Axial slice 37 of 133 of a chest CT (slice 1 is the lowest), reconstructed with the LUNG kernel at 120 kVp; 2.50 mm slice thickness and 360 mm image width.
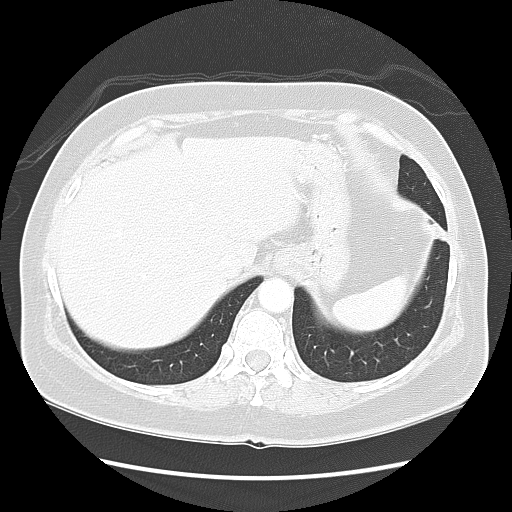
Pulmonary nodule at left=429, top=223, right=449, bottom=241 (box = the union of the readers' outlines on this slice), outlined by all four readers; median longest diameter on this slice 15.6 mm (readers' outlines 12.9–16.4 mm). Ratings, median across the readers with their spread, for the whole nodule: texture 5/5 (solid) at the median of four readers, spread 4/5 to 5/5 (solid); median margin 5/5 (circumscribed) (readers ranged 4/5 to 5/5 (circumscribed)); sphericity 3.5/5 at the median of four readers, spread 3/5 (ovoid) to 5/5 (round); calcification absent, all four readers agreeing; internal structure soft tissue from all four readers; subtlety 5/5 at the median of four readers, spread 4–5; malignancy likelihood 4/5 at the median of four readers, spread 4–5. Scale key (1–5): texture non-solid→solid, margin indistinct→circumscribed, sphericity linear→round, subtlety extremely subtle→obvious, malignancy likelihood highly unlikely→highly suspicious of cancer. Box edges are in pixels from the top-left corner of the image.